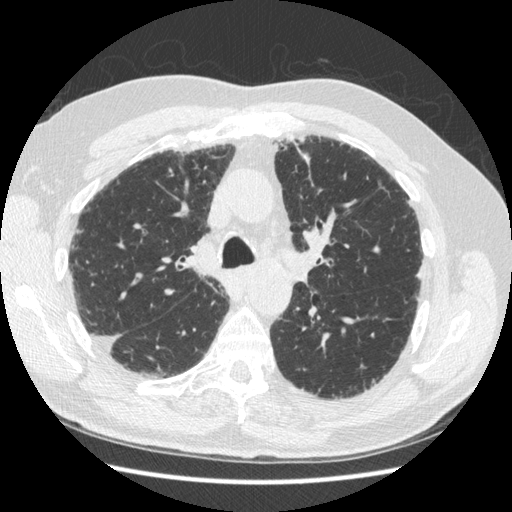
Slice 335/497 of a chest CT, counting up from the lowest; image width 360 mm, slice thickness 1.25 mm. Pulmonary nodule outlined by all four readers, two of them on this slice; box left=301, top=153, right=310, bottom=166 (the union of the readers' outlines on this slice); the two outlines give a longest diameter on this slice between 7.3 and 9.4 mm. The readers' ratings, as ranges where they differ, for the whole nodule: texture 5/5 (solid) from all four readers; margin from 3/5 to 5/5 (circumscribed) across the four readers; sphericity from 2/5 to 5/5 (round) across the four readers; calcification solid calcification from all four readers; internal structure soft tissue, all four readers agreeing; subtlety 5/5, all four readers agreeing; malignancy likelihood 1/5 from all four readers. Scale key (1–5): texture non-solid→solid, margin indistinct→circumscribed, sphericity linear→round, subtlety extremely subtle→obvious, malignancy likelihood highly unlikely→highly suspicious of cancer. Box edges are in pixels from the top-left corner of the image.
Scan settings: 120 kVp, STANDARD reconstruction kernel.